Chest CT, axial plane, 120 kVp, kernel B. Slice 88/250 from the bottom of the scan; thickness 2.00 mm; image width 427 mm.
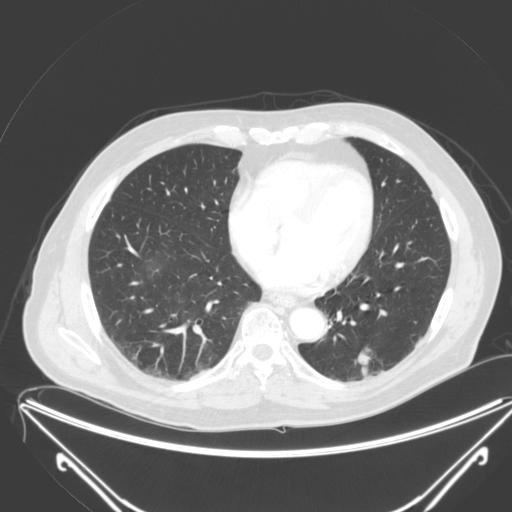
Pulmonary nodule outlined by all four readers; box left=356, top=346, right=377, bottom=377 (the union of the readers' outlines on this slice); median longest diameter on this slice 23.6 mm (readers' outlines 17.2–25.1 mm). Ratings, median across the readers with their spread, for the whole nodule: median texture 4.5/5 (readers ranged 4/5 to 5/5 (solid)); margin 3/5 at the median of four readers, spread 2/5 to 4/5; sphericity 3/5 (ovoid) at the median of four readers, spread 3/5 (ovoid) to 5/5 (round); calcification absent from all four readers; internal structure soft tissue from all four readers; subtlety 5/5 from all four readers; median malignancy likelihood 3.5/5 (readers ranged 3–5). Scale key (1–5): texture non-solid→solid, margin indistinct→circumscribed, sphericity linear→round, subtlety extremely subtle→obvious, malignancy likelihood highly unlikely→highly suspicious of cancer. Box edges are in pixels from the top-left corner of the image.